Chest CT, axial plane, 120 kVp, kernel B30f. Slice 202/506 from the bottom of the scan; thickness 0.75 mm; image width 358 mm.
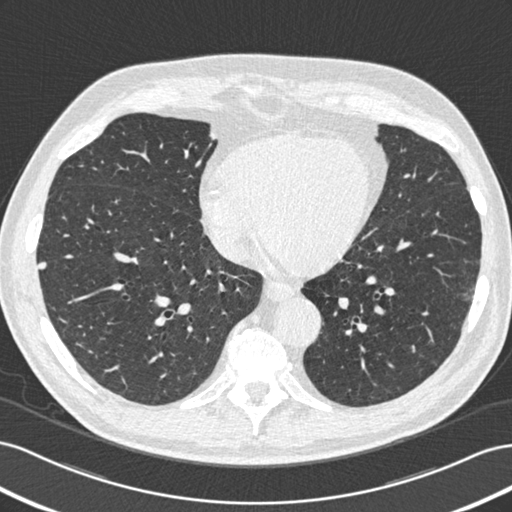
Pulmonary nodule at left=37, top=262, right=47, bottom=270 (box = the union of the readers' outlines on this slice), outlined by all four readers; the four outlines give a longest diameter on this slice between 6.4 and 7.4 mm. The readers' ratings, as ranges where they differ, for the whole nodule: texture 5/5 (solid), all four readers agreeing; margin from 3/5 to 5/5 (circumscribed) across the four readers; sphericity from 3/5 (ovoid) to 5/5 (round) across the four readers; calcification absent from all four readers; internal structure soft tissue from all four readers; subtlety from 3/5 to 5/5 across the four readers; malignancy likelihood 1–4/5 (the readers disagree). Scale key (1–5): texture non-solid→solid, margin indistinct→circumscribed, sphericity linear→round, subtlety extremely subtle→obvious, malignancy likelihood highly unlikely→highly suspicious of cancer. Box edges are in pixels from the top-left corner of the image.